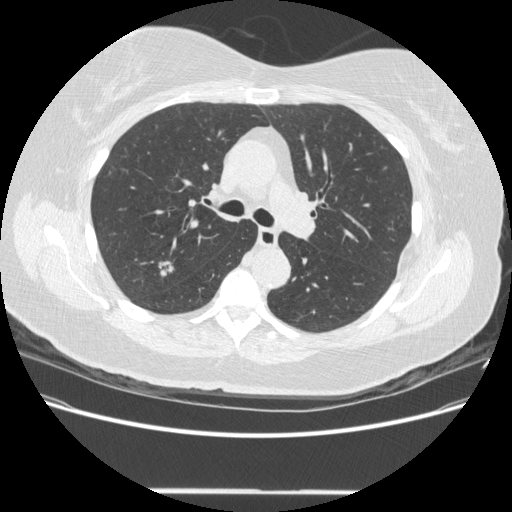
Axial chest CT slice 301 of 481 (counted from the lowest slice); tube voltage 120 kVp, convolution kernel STANDARD; slices 1.25 mm thick, image width 380 mm.
Pulmonary nodule outlined by three of the four readers; box left=158, top=260, right=175, bottom=277 (the union of the readers' outlines on this slice); longest diameter on this slice 13.5 mm on average over the three outlines (12.6–14.6 mm). The readers' prevailing ratings and who disagreed, for the whole nodule: texture 4/5 from all three readers; margin 4/5 by two of three readers; the rest gave 3/5 (one); sphericity 3/5 (ovoid) by two of three readers; the rest gave 4/5 (one); calcification absent, all three readers agreeing; internal structure soft tissue, all three readers agreeing; subtlety 4/5 by two of three readers; the rest gave 5/5 (one); most readers (two of three) put malignancy likelihood at 5/5, others 4/5 (one). Scale key (1–5): texture non-solid→solid, margin indistinct→circumscribed, sphericity linear→round, subtlety extremely subtle→obvious, malignancy likelihood highly unlikely→highly suspicious of cancer. Box edges are in pixels from the top-left corner of the image.